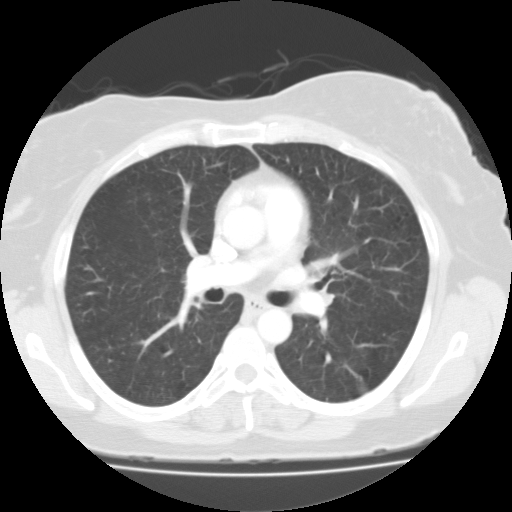
Slice 72/113 of a chest CT, counting up from the lowest; image width 357 mm, slice thickness 3.00 mm. Pulmonary nodule, outlined by all four readers, three of them on this slice. Box on this slice left=356, top=376, right=369, bottom=393, the union of the readers' outlines on this slice; longest diameter on this slice 9.4 mm on average over the three outlines (3.1–13.8 mm). The readers' prevailing ratings and who disagreed, for the whole nodule: texture 5/5 (solid) by three of four readers; the rest gave 4/5 (one); most readers (three of four) put margin at 4/5, others 3/5 (one); most readers (three of four) put sphericity at 4/5, others 3/5 (ovoid) (one); calcification absent by three of four readers, central calcification (one); internal structure soft tissue, all four readers agreeing; subtlety 5/5 by three of four readers; the rest gave 3/5 (one); most readers (three of four) put malignancy likelihood at 3/5, others 1/5 (one). Scale key (1–5): texture non-solid→solid, margin indistinct→circumscribed, sphericity linear→round, subtlety extremely subtle→obvious, malignancy likelihood highly unlikely→highly suspicious of cancer. Box edges are in pixels from the top-left corner of the image.
Tube voltage 135 kVp; convolution kernel FC01.